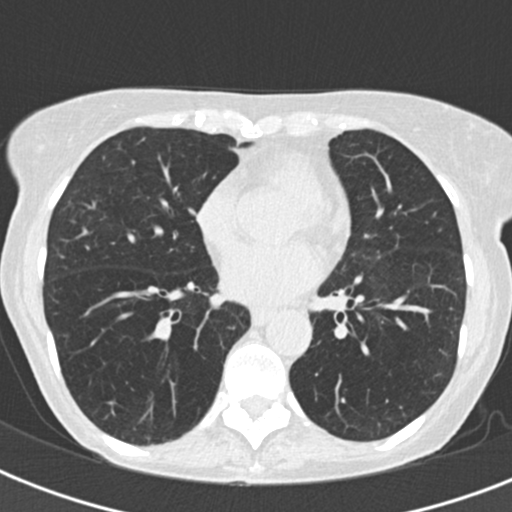
This is axial slice 87 of 192 (slice 1 is the lowest) of a chest CT; the image is 290 mm wide and the slice is 2.00 mm thick. None of the four readers outlined a nodule of 3 mm or more on this slice.
Acquired at 120 kVp and reconstructed with the B30f kernel.